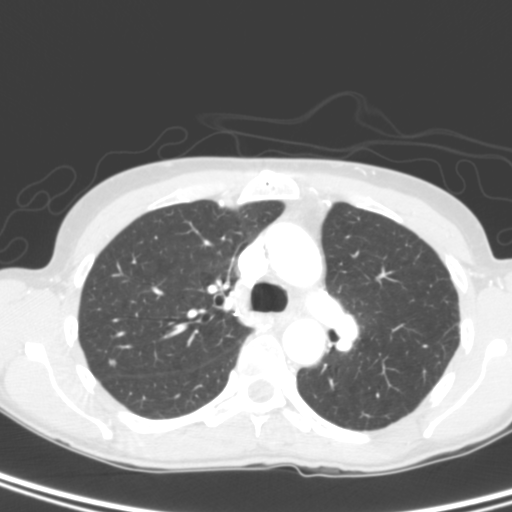
Axial slice 188 of 280 of a chest CT (slice 1 is the lowest), reconstructed with the B kernel at 120 kVp; 2.00 mm slice thickness and 293 mm image width.
Pulmonary nodule outlined by all four readers; box left=106, top=358, right=117, bottom=368 (the union of the readers' outlines on this slice); the four outlines give a longest diameter on this slice between 4.9 and 7.8 mm. Ratings across the readers, for the whole nodule: texture from 4/5 to 5/5 (solid) across the four readers; margin from 4/5 to 5/5 (circumscribed) across the four readers; sphericity from 3/5 (ovoid) to 5/5 (round) across the four readers; calcification absent, all four readers agreeing; internal structure soft tissue from all four readers; subtlety rated between 2 and 5 out of 5 by the four readers; malignancy likelihood 2–4/5 (the readers disagree). Scale key (1–5): texture non-solid→solid, margin indistinct→circumscribed, sphericity linear→round, subtlety extremely subtle→obvious, malignancy likelihood highly unlikely→highly suspicious of cancer. Box edges are in pixels from the top-left corner of the image.